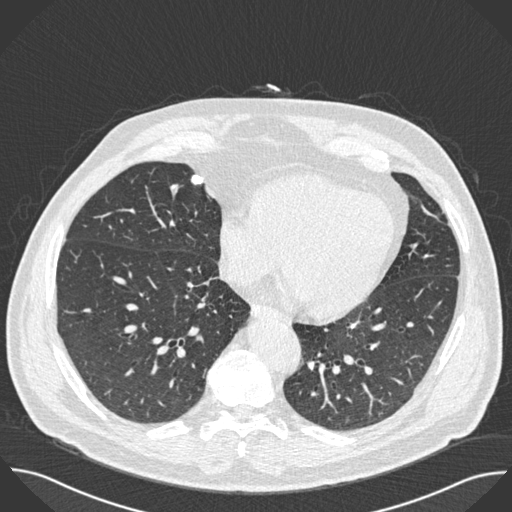
This is axial slice 217 of 493 (slice 1 is the lowest) of a chest CT; the image is 390 mm wide and the slice is 0.75 mm thick. Pulmonary nodule at left=191, top=174, right=204, bottom=185 (box = the union of the readers' outlines on this slice), outlined by all four readers; median longest diameter on this slice 10.1 mm (readers' outlines 8.9–10.6 mm). Ratings, median across the readers with their spread, for the whole nodule: texture 5/5 (solid) from all four readers; margin 5/5 (circumscribed), all four readers agreeing; median sphericity 4/5 (readers ranged 3/5 (ovoid) to 4/5); calcification: solid calcification (three), central calcification (one); internal structure soft tissue, all four readers agreeing; median subtlety 4.5/5 (readers ranged 4–5); malignancy likelihood 1/5 from all four readers. Scale key (1–5): texture non-solid→solid, margin indistinct→circumscribed, sphericity linear→round, subtlety extremely subtle→obvious, malignancy likelihood highly unlikely→highly suspicious of cancer. Box edges are in pixels from the top-left corner of the image.
Tube voltage 120 kVp; convolution kernel B30f.